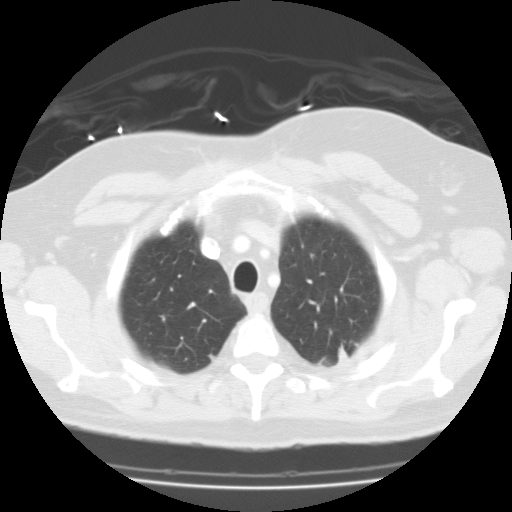
Axial chest CT slice 93 of 115 (counted from the lowest slice); 3.00 mm thick, image width 373 mm. Two pulmonary nodules on this slice, listed from the image's left to its right. (1) Pulmonary nodule at left=208, top=354, right=213, bottom=360 (box = that reader's outline on this slice), outlined by one of the four readers; longest diameter on this slice 4.6 mm. That reader's ratings, for the whole nodule: texture 5/5 (solid); margin 5/5 (circumscribed); sphericity 3/5 (ovoid); calcification solid calcification; internal structure soft tissue; subtlety 5/5; malignancy likelihood 2/5. (2) Pulmonary nodule, outlined by one of the four readers. Box on this slice left=337, top=346, right=348, bottom=362, that reader's outline on this slice; longest diameter on this slice 12.2 mm. Ratings by that reader, for the whole nodule: texture 5/5 (solid); margin 3/5; sphericity 2/5; calcification absent; internal structure fluid; subtlety 5/5; malignancy likelihood 3/5. Scale key (1–5): texture non-solid→solid, margin indistinct→circumscribed, sphericity linear→round, subtlety extremely subtle→obvious, malignancy likelihood highly unlikely→highly suspicious of cancer. Box edges are in pixels from the top-left corner of the image.
Acquired at 135 kVp and reconstructed with the FC01 kernel.